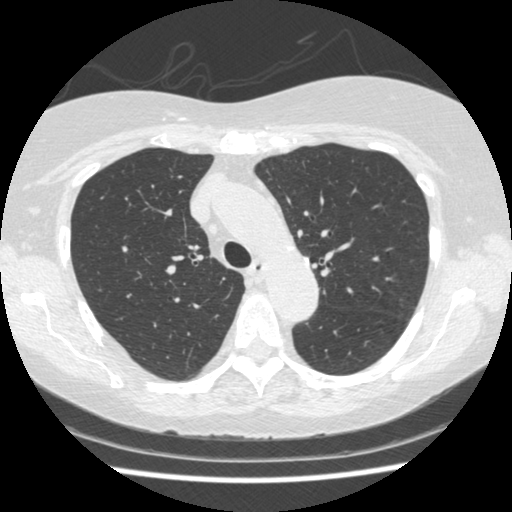
One axial slice (313 of 458, counting up from the lowest) of a chest CT acquired at 120 kVp with the STANDARD kernel; the image is 320 mm wide and the slice is 1.25 mm thick.
Pulmonary nodule at left=305, top=258, right=309, bottom=262 (box = that reader's outline on this slice), outlined by one of the four readers; longest diameter on this slice 2.8 mm. That reader's ratings, for the whole nodule: texture 5/5 (solid); margin 5/5 (circumscribed); sphericity 5/5 (round); calcification solid calcification; internal structure soft tissue; subtlety 4/5; malignancy likelihood 1/5. Scale key (1–5): texture non-solid→solid, margin indistinct→circumscribed, sphericity linear→round, subtlety extremely subtle→obvious, malignancy likelihood highly unlikely→highly suspicious of cancer. Box edges are in pixels from the top-left corner of the image.